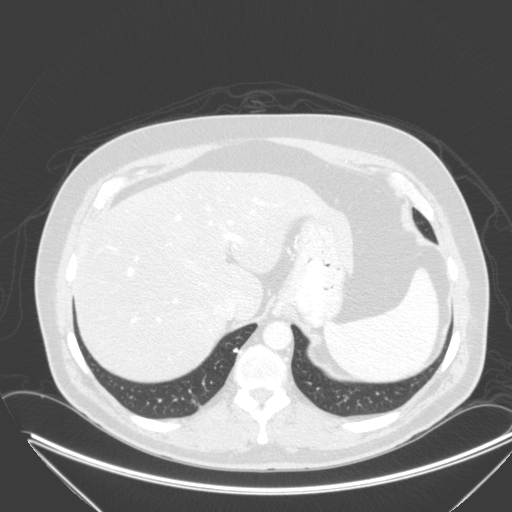
One axial slice (58 of 315, counting up from the lowest) of a chest CT acquired at 120 kVp with the B kernel; the image is 425 mm wide and the slice is 2.00 mm thick.
Pulmonary nodule outlined by all four readers; box left=232, top=347, right=238, bottom=354 (the union of the readers' outlines on this slice); median longest diameter on this slice 5.4 mm (readers' outlines 5.3–5.9 mm). Median ratings and the readers' spread, for the whole nodule: texture 5/5 (solid) from all four readers; margin 5/5 (circumscribed) from all four readers; sphericity 4.5/5 at the median of four readers, spread 4/5 to 5/5 (round); calcification: solid calcification (three), absent (one); internal structure soft tissue, all four readers agreeing; subtlety 4.5/5 at the median of four readers, spread 1–5; malignancy likelihood 1/5 at the median of four readers, spread 1–3. Scale key (1–5): texture non-solid→solid, margin indistinct→circumscribed, sphericity linear→round, subtlety extremely subtle→obvious, malignancy likelihood highly unlikely→highly suspicious of cancer. Box edges are in pixels from the top-left corner of the image.